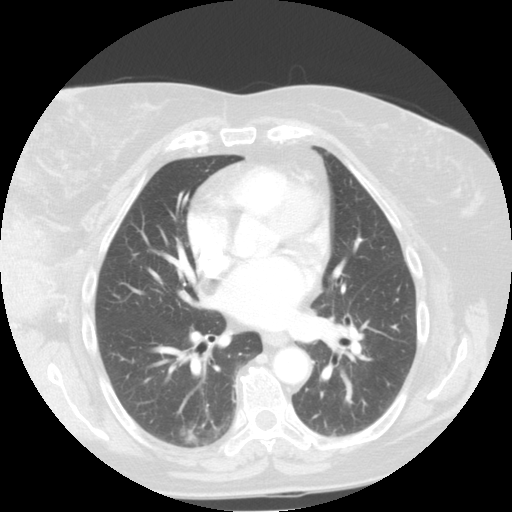
Axial chest CT slice 64 of 113 (counted from the lowest slice); tube voltage 120 kVp, convolution kernel STANDARD; slices 2.50 mm thick, image width 360 mm.
Pulmonary nodule at left=179, top=425, right=201, bottom=446 (box = the union of the readers' outlines on this slice), outlined by all four readers; longest diameter on this slice 9.2–18.1 mm across the four outlines. Ratings across the readers, for the whole nodule: texture 5/5 (solid), all four readers agreeing; margin from 4/5 to 5/5 (circumscribed) across the four readers; sphericity from 3/5 (ovoid) to 5/5 (round) across the four readers; calcification absent, all four readers agreeing; internal structure soft tissue from all four readers; subtlety 5/5 from all four readers; malignancy likelihood rated between 2 and 5 out of 5 by the four readers. Scale key (1–5): texture non-solid→solid, margin indistinct→circumscribed, sphericity linear→round, subtlety extremely subtle→obvious, malignancy likelihood highly unlikely→highly suspicious of cancer. Box edges are in pixels from the top-left corner of the image.